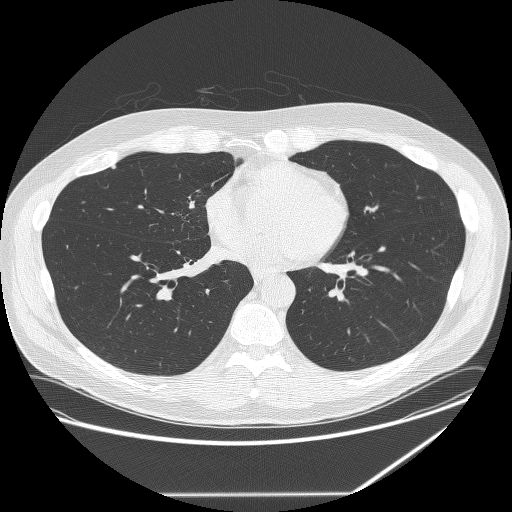
Axial chest CT slice 126 of 291 (counted from the lowest slice); tube voltage 120 kVp, convolution kernel BONE; slices 1.25 mm thick, image width 420 mm.
Pulmonary nodule outlined by all four readers; box left=110, top=164, right=116, bottom=169 (the union of the readers' outlines on this slice); longest diameter on this slice 4.8 mm on average over the four outlines (3.7–5.5 mm). The readers' prevailing ratings and who disagreed, for the whole nodule: texture 5/5 (solid), all four readers agreeing; most readers (three of four) put margin at 5/5 (circumscribed), others 4/5 (one); sphericity 4/5 by two of four readers; the rest gave 3/5 (ovoid) (one), 5/5 (round) (one); calcification absent, all four readers agreeing; internal structure soft tissue from all four readers; subtlety 2/5 by two of four readers; the rest gave 3/5 (one), 4/5 (one); malignancy likelihood 2/5 by two of four readers; the rest gave 1/5 (one), 3/5 (one). Scale key (1–5): texture non-solid→solid, margin indistinct→circumscribed, sphericity linear→round, subtlety extremely subtle→obvious, malignancy likelihood highly unlikely→highly suspicious of cancer. Box edges are in pixels from the top-left corner of the image.